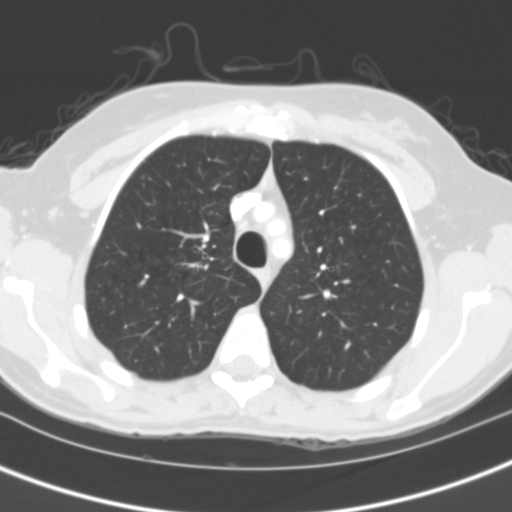
One axial slice (97 of 122, counting up from the lowest) of a chest CT acquired at 120 kVp with the B31f kernel; the image is 290 mm wide and the slice is 3.00 mm thick.
Pulmonary nodule outlined by two of the four readers; box left=140, top=175, right=146, bottom=179 (the union of the readers' outlines on this slice); longest diameter on this slice 2.4–3.6 mm across the two outlines. The readers' ratings, as ranges where they differ, for the whole nodule: texture 5/5 (solid) from both readers; margin 5/5 (circumscribed), both readers agreeing; sphericity 5/5 (round) from both readers; calcification absent, both readers agreeing; internal structure soft tissue from both readers; subtlety from 4/5 to 5/5 across the two readers; malignancy likelihood from 2/5 to 3/5 across the two readers. Scale key (1–5): texture non-solid→solid, margin indistinct→circumscribed, sphericity linear→round, subtlety extremely subtle→obvious, malignancy likelihood highly unlikely→highly suspicious of cancer. Box edges are in pixels from the top-left corner of the image.